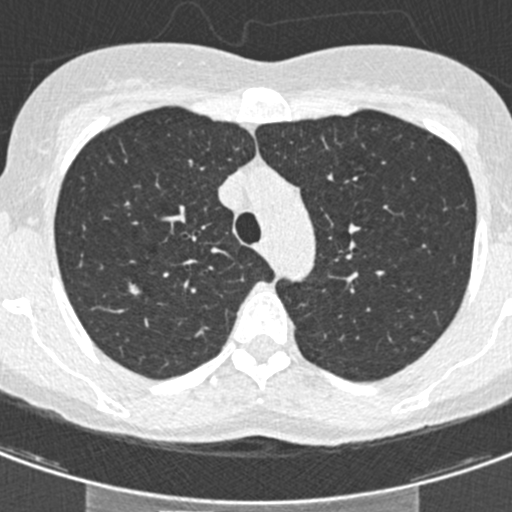
Axial chest CT slice 327 of 429 (counted from the lowest slice); 0.75 mm thick, image width 275 mm. Pulmonary nodule outlined by all four readers; box left=127, top=281, right=143, bottom=297 (the union of the readers' outlines on this slice); longest diameter on this slice 8.9 mm on average over the four outlines (7.6–9.7 mm). Ratings, by the readers' most common answer with dissent counted, for the whole nodule: texture split among the readers: 3/5 (part-solid) (two), 4/5 (two); margin 3/5 by two of four readers; the rest gave 1/5 (indistinct) (one), 4/5 (one); sphericity 2/5 by two of four readers; the rest gave 3/5 (ovoid) (one), 5/5 (round) (one); calcification absent, all four readers agreeing; internal structure soft tissue from all four readers; subtlety 5/5 by two of four readers; the rest gave 3/5 (one), 4/5 (one); malignancy likelihood split among the readers: 3/5 (two), 4/5 (two). Scale key (1–5): texture non-solid→solid, margin indistinct→circumscribed, sphericity linear→round, subtlety extremely subtle→obvious, malignancy likelihood highly unlikely→highly suspicious of cancer. Box edges are in pixels from the top-left corner of the image.
Tube voltage 120 kVp; convolution kernel B30f.